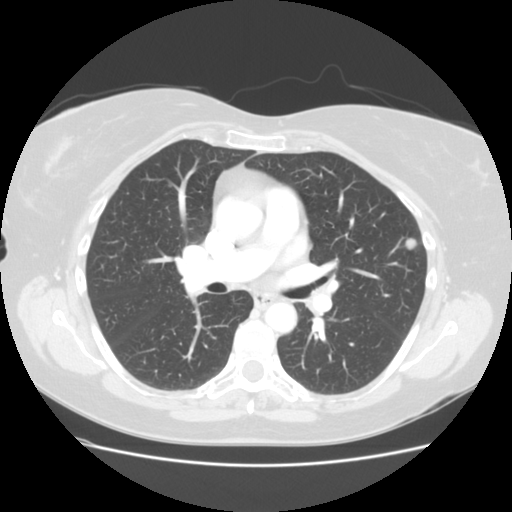
Axial slice 84 of 131 of a chest CT (slice 1 is the lowest), reconstructed with the STANDARD kernel at 120 kVp; 2.50 mm slice thickness and 360 mm image width.
Pulmonary nodule outlined by all four readers; box left=405, top=237, right=417, bottom=250 (the union of the readers' outlines on this slice); median longest diameter on this slice 9.5 mm (readers' outlines 8.9–10.5 mm). Ratings, median across the readers with their spread, for the whole nodule: texture 5/5 (solid) from all four readers; margin 4.5/5 at the median of four readers, spread 4/5 to 5/5 (circumscribed); sphericity 4.5/5 at the median of four readers, spread 4/5 to 5/5 (round); calcification absent from all four readers; internal structure soft tissue from all four readers; median subtlety 4.5/5 (readers ranged 3–5); malignancy likelihood 3/5 at the median of four readers, spread 2–4. Scale key (1–5): texture non-solid→solid, margin indistinct→circumscribed, sphericity linear→round, subtlety extremely subtle→obvious, malignancy likelihood highly unlikely→highly suspicious of cancer. Box edges are in pixels from the top-left corner of the image.